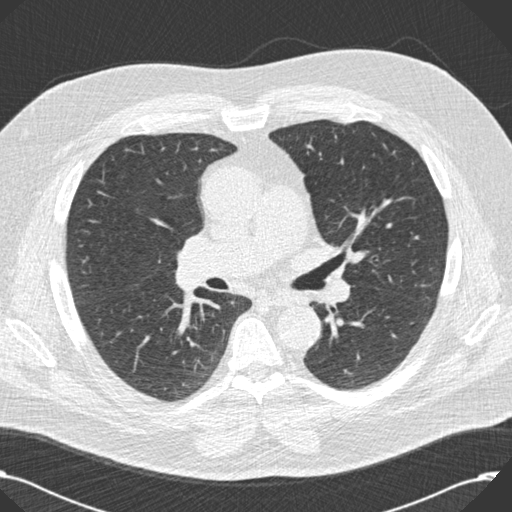
This is axial slice 98 of 176 (slice 1 is the lowest) of a chest CT; the image is 380 mm wide and the slice is 2.00 mm thick. The readers outlined no nodule of 3 mm or more on this slice.
Acquired at 120 kVp and reconstructed with the B30f kernel.